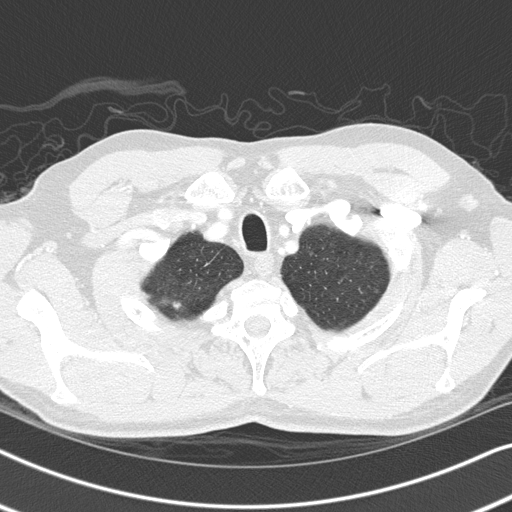
Chest CT, axial plane, 120 kVp, kernel B45f. Slice 294/326 from the bottom of the scan; thickness 1.00 mm; image width 330 mm.
Pulmonary nodule at left=373, top=287, right=380, bottom=294 (box = the union of the readers' outlines on this slice), outlined by all four readers, two of them on this slice; longest diameter on this slice 5.1 mm on average over the two outlines (4.9–5.2 mm). The readers' prevailing ratings and who disagreed, for the whole nodule: texture 1/5 (non-solid) by three of four readers; the rest gave 4/5 (one); margin 2/5 by two of four readers; the rest gave 1/5 (indistinct) (one), 5/5 (circumscribed) (one); most readers (three of four) put sphericity at 4/5, others 5/5 (round) (one); calcification absent, all four readers agreeing; internal structure soft tissue from all four readers; subtlety 1/5 by two of four readers; the rest gave 2/5 (one), 4/5 (one); malignancy likelihood split among the readers: 2/5 (two), 3/5 (two). Scale key (1–5): texture non-solid→solid, margin indistinct→circumscribed, sphericity linear→round, subtlety extremely subtle→obvious, malignancy likelihood highly unlikely→highly suspicious of cancer. Box edges are in pixels from the top-left corner of the image.